Chest CT, axial plane, 120 kVp, kernel BONE. Slice 183/235 from the bottom of the scan; thickness 1.25 mm; image width 275 mm.
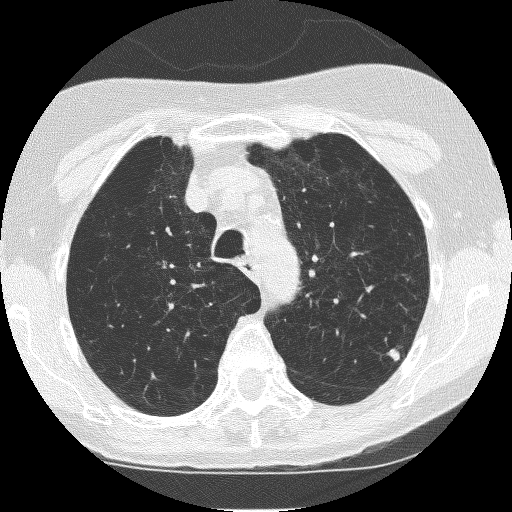
Pulmonary nodule outlined by all four readers; box left=386, top=346, right=400, bottom=361 (the union of the readers' outlines on this slice); median longest diameter on this slice 7.7 mm (readers' outlines 6.7–8.4 mm). Median ratings and the readers' spread, for the whole nodule: median texture 4.5/5 (readers ranged 4/5 to 5/5 (solid)); median margin 4/5 (readers ranged 3/5 to 5/5 (circumscribed)); median sphericity 3.5/5 (readers ranged 3/5 (ovoid) to 4/5); calcification absent, all four readers agreeing; internal structure soft tissue from all four readers; median subtlety 4/5 (readers ranged 4–5); median malignancy likelihood 3/5 (readers ranged 3–4). Scale key (1–5): texture non-solid→solid, margin indistinct→circumscribed, sphericity linear→round, subtlety extremely subtle→obvious, malignancy likelihood highly unlikely→highly suspicious of cancer. Box edges are in pixels from the top-left corner of the image.